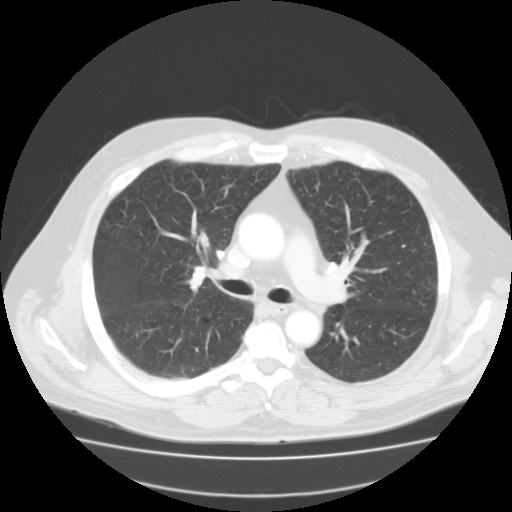
Axial chest CT slice 79 of 124 (counted from the lowest slice); tube voltage 135 kVp, convolution kernel FC01; slices 3.00 mm thick, image width 437 mm.
None of the four readers outlined a nodule of 3 mm or more on this slice.